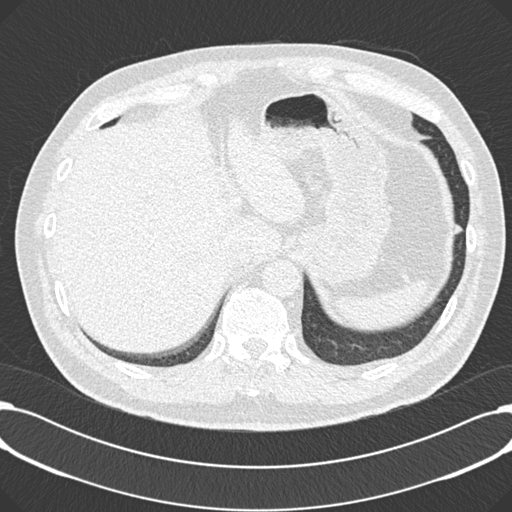
Chest CT, axial plane, 120 kVp, kernel B30f. Slice 41/195 from the bottom of the scan; thickness 2.00 mm; image width 370 mm.
Pulmonary nodule at left=454, top=224, right=463, bottom=234 (box = the union of the readers' outlines on this slice), outlined by all four readers; the four outlines give a longest diameter on this slice between 5.5 and 8.1 mm. The readers' ratings, as ranges where they differ, for the whole nodule: texture 5/5 (solid), all four readers agreeing; margin from 4/5 to 5/5 (circumscribed) across the four readers; sphericity from 3/5 (ovoid) to 4/5 across the four readers; calcification absent from all four readers; internal structure soft tissue from all four readers; subtlety from 4/5 to 5/5 across the four readers; malignancy likelihood rated between 2 and 3 out of 5 by the four readers. Scale key (1–5): texture non-solid→solid, margin indistinct→circumscribed, sphericity linear→round, subtlety extremely subtle→obvious, malignancy likelihood highly unlikely→highly suspicious of cancer. Box edges are in pixels from the top-left corner of the image.